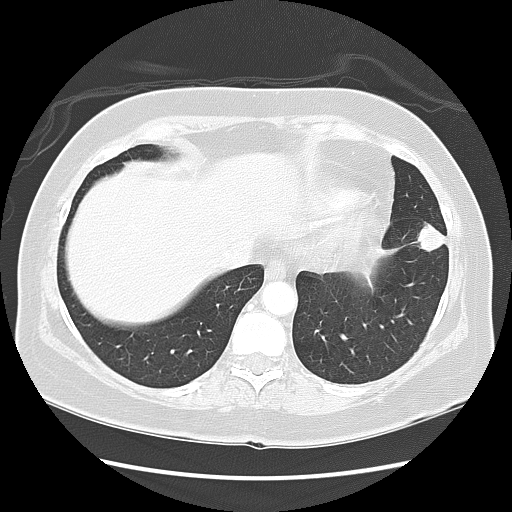
Axial chest CT slice 43 of 133 (counted from the lowest slice); tube voltage 120 kVp, convolution kernel LUNG; slices 2.50 mm thick, image width 360 mm.
Pulmonary nodule outlined by all four readers; box left=409, top=221, right=447, bottom=253 (the union of the readers' outlines on this slice); longest diameter on this slice 22.5 mm on average over the four outlines (19.9–27.3 mm). The readers' prevailing ratings and who disagreed, for the whole nodule: most readers (three of four) put texture at 5/5 (solid), others 4/5 (one); most readers (three of four) put margin at 5/5 (circumscribed), others 4/5 (one); sphericity 3/5 (ovoid) by two of four readers; the rest gave 4/5 (one), 5/5 (round) (one); calcification absent from all four readers; internal structure soft tissue from all four readers; subtlety 5/5 by three of four readers; the rest gave 4/5 (one); malignancy likelihood 4/5 by three of four readers; the rest gave 5/5 (one). Scale key (1–5): texture non-solid→solid, margin indistinct→circumscribed, sphericity linear→round, subtlety extremely subtle→obvious, malignancy likelihood highly unlikely→highly suspicious of cancer. Box edges are in pixels from the top-left corner of the image.